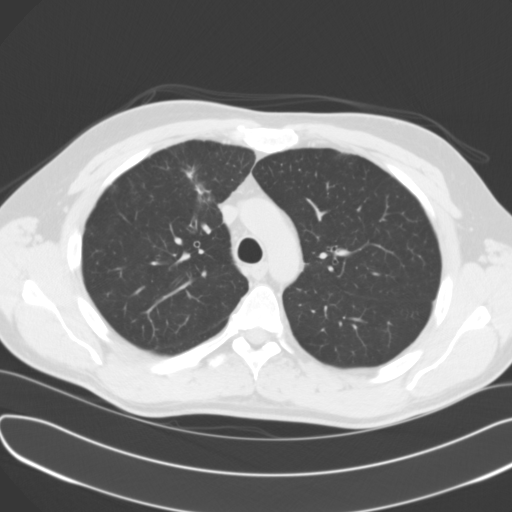
Slice 92/131 of a chest CT, counting up from the lowest; image width 369 mm, slice thickness 3.00 mm. Pulmonary nodule outlined by all four readers, three of them on this slice; box left=181, top=165, right=214, bottom=205 (the union of the readers' outlines on this slice); median longest diameter on this slice 7.8 mm (readers' outlines 7.2–32.6 mm). Median ratings and the readers' spread, for the whole nodule: median texture 5/5 (solid) (readers ranged 4/5 to 5/5 (solid)); median margin 2.5/5 (readers ranged 1/5 (indistinct) to 4/5); median sphericity 3.5/5 (readers ranged 2/5 to 5/5 (round)); calcification absent from all four readers; internal structure soft tissue, all four readers agreeing; subtlety 5/5 at the median of four readers, spread 2–5; median malignancy likelihood 4.5/5 (readers ranged 1–5). Scale key (1–5): texture non-solid→solid, margin indistinct→circumscribed, sphericity linear→round, subtlety extremely subtle→obvious, malignancy likelihood highly unlikely→highly suspicious of cancer. Box edges are in pixels from the top-left corner of the image.
Scan settings: 120 kVp, B31f reconstruction kernel.